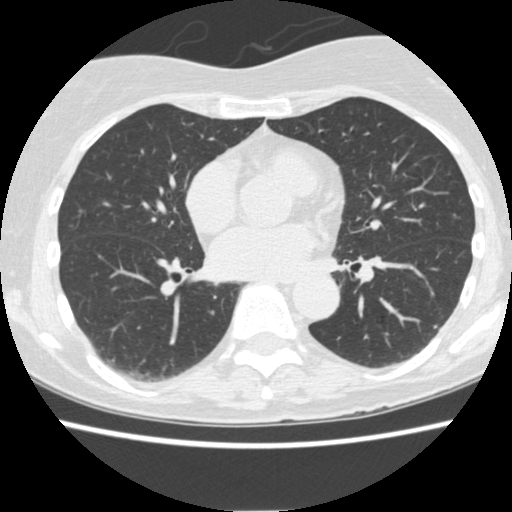
This is axial slice 199 of 484 (slice 1 is the lowest) of a chest CT; the image is 320 mm wide and the slice is 1.25 mm thick. Pulmonary nodule outlined by one of the four readers; box left=432, top=325, right=438, bottom=328 (that reader's outline on this slice); longest diameter on this slice 4.0 mm. That reader's ratings, for the whole nodule: texture 5/5 (solid); margin 5/5 (circumscribed); sphericity 4/5; calcification solid calcification; internal structure soft tissue; subtlety 5/5; malignancy likelihood 1/5. Scale key (1–5): texture non-solid→solid, margin indistinct→circumscribed, sphericity linear→round, subtlety extremely subtle→obvious, malignancy likelihood highly unlikely→highly suspicious of cancer. Box edges are in pixels from the top-left corner of the image.
Acquired at 120 kVp and reconstructed with the STANDARD kernel.